Axial chest CT slice 390 of 429 (counted from the lowest slice); tube voltage 120 kVp, convolution kernel B30f; slices 0.75 mm thick, image width 275 mm.
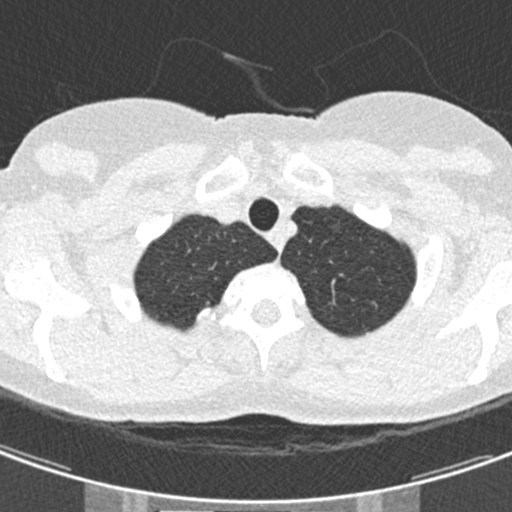
Pulmonary nodule, outlined by one of the four readers. Box on this slice left=329, top=223, right=339, bottom=233, that reader's outline on this slice; longest diameter on this slice 6.3 mm. Ratings by that reader, for the whole nodule: texture 1/5 (non-solid); margin 1/5 (indistinct); sphericity 4/5; calcification absent; internal structure soft tissue; subtlety 1/5; malignancy likelihood 3/5. Scale key (1–5): texture non-solid→solid, margin indistinct→circumscribed, sphericity linear→round, subtlety extremely subtle→obvious, malignancy likelihood highly unlikely→highly suspicious of cancer. Box edges are in pixels from the top-left corner of the image.